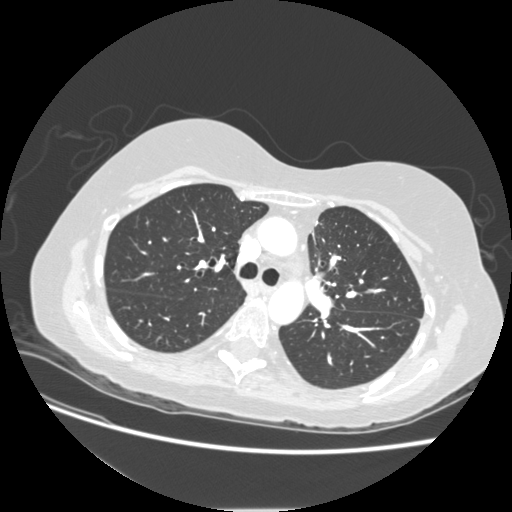
This is axial slice 154 of 232 (slice 1 is the lowest) of a chest CT; the image is 360 mm wide and the slice is 1.25 mm thick. This slice carries no reader outline of a nodule 3 mm or larger.
Acquired at 120 kVp and reconstructed with the STANDARD kernel.